Axial chest CT slice 184 of 506 (counted from the lowest slice); tube voltage 120 kVp, convolution kernel B30f; slices 0.75 mm thick, image width 358 mm.
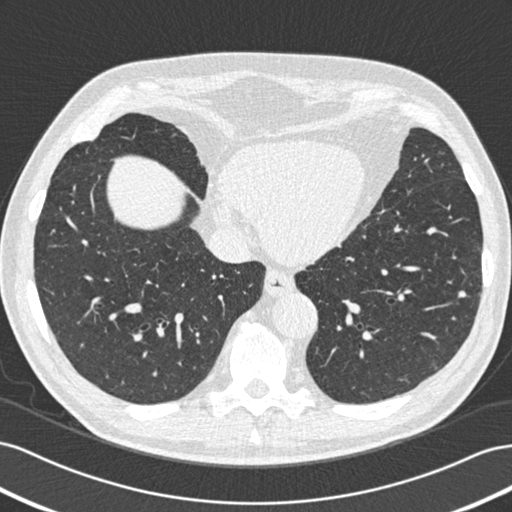
Pulmonary nodule outlined by all four readers; box left=458, top=291, right=467, bottom=298 (the union of the readers' outlines on this slice); the four outlines give a longest diameter on this slice between 5.1 and 6.6 mm. Ratings across the readers, for the whole nodule: texture 5/5 (solid) from all four readers; margin from 3/5 to 5/5 (circumscribed) across the four readers; sphericity from 3/5 (ovoid) to 5/5 (round) across the four readers; calcification absent, all four readers agreeing; internal structure soft tissue from all four readers; subtlety from 2/5 to 3/5 across the four readers; malignancy likelihood from 1/5 to 3/5 across the four readers. Scale key (1–5): texture non-solid→solid, margin indistinct→circumscribed, sphericity linear→round, subtlety extremely subtle→obvious, malignancy likelihood highly unlikely→highly suspicious of cancer. Box edges are in pixels from the top-left corner of the image.